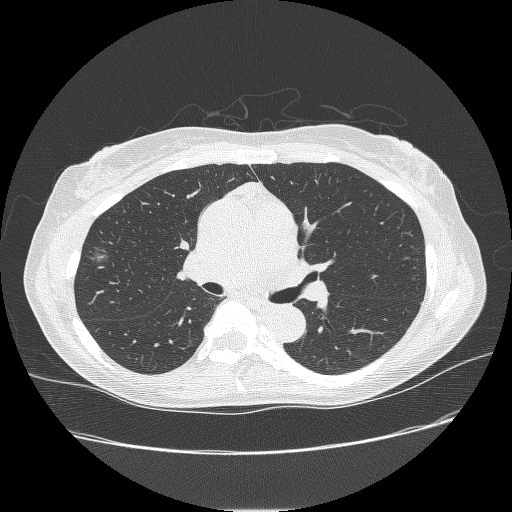
This is axial slice 153 of 238 (slice 1 is the lowest) of a chest CT; the image is 360 mm wide and the slice is 1.25 mm thick. Two pulmonary nodules are outlined on this slice; from the image's left to its right: (1) Pulmonary nodule outlined by two of the four readers; box left=89, top=251, right=106, bottom=264 (the union of the readers' outlines on this slice); median longest diameter on this slice 10.0 mm (readers' outlines 9.2–10.7 mm). Median ratings and the readers' spread, for the whole nodule: texture 1/5 (non-solid), both readers agreeing; margin 1/5 (indistinct) from both readers; median sphericity 3.5/5 (readers ranged 3/5 (ovoid) to 4/5); calcification absent, both readers agreeing; internal structure soft tissue from both readers; subtlety 4/5, both readers agreeing; median malignancy likelihood 3.5/5 (readers ranged 3–4). (2) Pulmonary nodule outlined by one of the four readers; box left=188, top=340, right=192, bottom=346 (that reader's outline on this slice); longest diameter on this slice 5.1 mm. That reader's ratings, for the whole nodule: texture 2/5; margin 1/5 (indistinct); sphericity 4/5; calcification absent; internal structure soft tissue; subtlety 1/5; malignancy likelihood 4/5. Scale key (1–5): texture non-solid→solid, margin indistinct→circumscribed, sphericity linear→round, subtlety extremely subtle→obvious, malignancy likelihood highly unlikely→highly suspicious of cancer. Box edges are in pixels from the top-left corner of the image.
Acquired at 120 kVp and reconstructed with the BONE kernel.